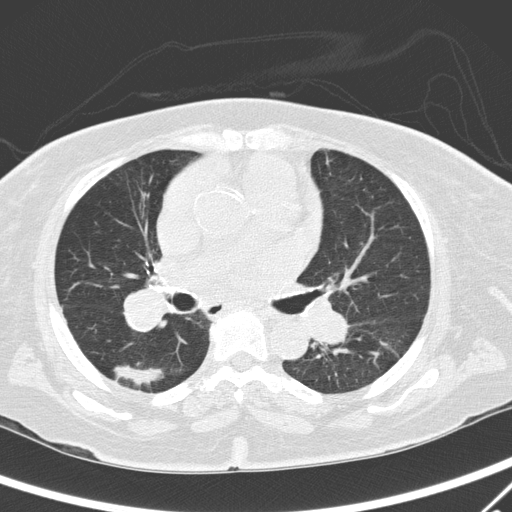
Axial slice 166 of 295 of a chest CT (slice 1 is the lowest), reconstructed with the D kernel at 120 kVp; 2.00 mm slice thickness and 349 mm image width.
Pulmonary nodule at left=113, top=361, right=182, bottom=390 (box = that reader's outline on this slice), outlined by one of the four readers; longest diameter on this slice 47.2 mm. Ratings by that reader, for the whole nodule: texture 4/5; margin 1/5 (indistinct); sphericity 3/5 (ovoid); calcification absent; internal structure soft tissue; subtlety 5/5; malignancy likelihood 5/5. Scale key (1–5): texture non-solid→solid, margin indistinct→circumscribed, sphericity linear→round, subtlety extremely subtle→obvious, malignancy likelihood highly unlikely→highly suspicious of cancer. Box edges are in pixels from the top-left corner of the image.